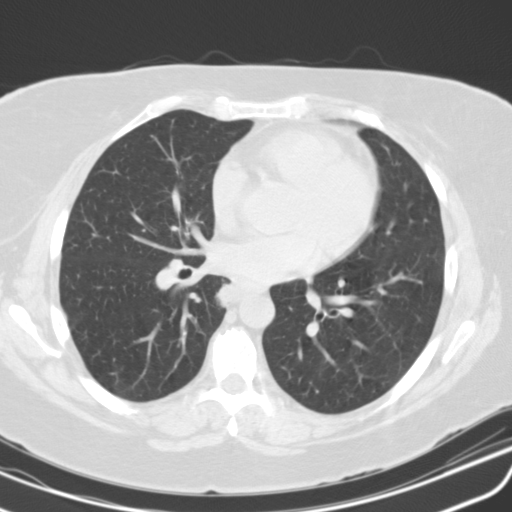
Slice 65/115 of a chest CT, counting up from the lowest; image width 334 mm, slice thickness 3.00 mm. Pulmonary nodule, outlined by three of the four readers. Box on this slice left=217, top=285, right=235, bottom=306, the union of the readers' outlines on this slice; median longest diameter on this slice 15.2 mm (readers' outlines 13.8–15.4 mm). Median ratings and the readers' spread, for the whole nodule: median texture 5/5 (solid) (readers ranged 4/5 to 5/5 (solid)); median margin 3/5 (readers ranged 2/5 to 4/5); sphericity 3/5 (ovoid) at the median of three readers, spread 2/5 to 5/5 (round); calcification absent from all three readers; internal structure soft tissue from all three readers; subtlety 5/5 at the median of three readers, spread 4–5; malignancy likelihood 4/5 from all three readers. Scale key (1–5): texture non-solid→solid, margin indistinct→circumscribed, sphericity linear→round, subtlety extremely subtle→obvious, malignancy likelihood highly unlikely→highly suspicious of cancer. Box edges are in pixels from the top-left corner of the image.
Scan settings: 130 kVp, B31s reconstruction kernel.